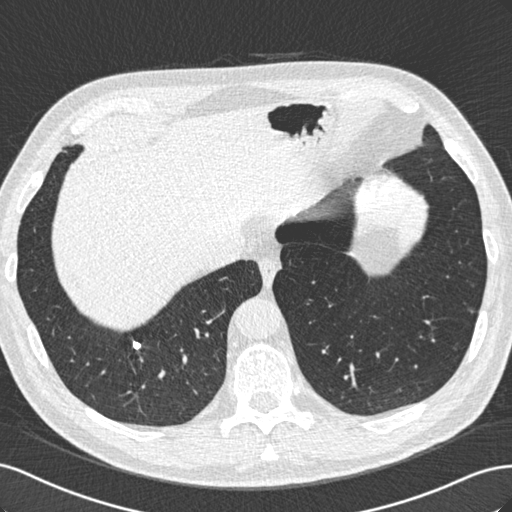
One axial slice (194 of 529, counting up from the lowest) of a chest CT acquired at 120 kVp with the B30f kernel; the image is 360 mm wide and the slice is 0.75 mm thick.
Two pulmonary nodules on this slice, listed from the image's left to its right. (1) Pulmonary nodule at left=131, top=340, right=143, bottom=351 (box = the union of the readers' outlines on this slice), outlined by two of the four readers; longest diameter on this slice 7.2 mm on average over the two outlines (5.7–8.7 mm). The readers' prevailing ratings and who disagreed, for the whole nodule: texture 5/5 (solid) from both readers; margin 5/5 (circumscribed), both readers agreeing; sphericity split among the readers: 4/5 (one), 5/5 (round) (one); calcification solid calcification from both readers; internal structure soft tissue, both readers agreeing; subtlety split among the readers: 4/5 (one), 5/5 (one); malignancy likelihood 1/5, both readers agreeing. (2) Pulmonary nodule outlined by three of the four readers, one of them on this slice; box left=468, top=308, right=476, bottom=313 (the one reader's outline on this slice); longest diameter on this slice 6.3 mm. Ratings, by the readers' most common answer with dissent counted, for the whole nodule: texture 5/5 (solid) by two of three readers; the rest gave 4/5 (one); most readers (two of three) put margin at 5/5 (circumscribed), others 4/5 (one); sphericity 5/5 (round), all three readers agreeing; calcification absent, all three readers agreeing; internal structure soft tissue, all three readers agreeing; subtlety split among the readers: 3/5 (one), 4/5 (one), 5/5 (one); malignancy likelihood split among the readers: 2/5 (one), 3/5 (one), 4/5 (one). Scale key (1–5): texture non-solid→solid, margin indistinct→circumscribed, sphericity linear→round, subtlety extremely subtle→obvious, malignancy likelihood highly unlikely→highly suspicious of cancer. Box edges are in pixels from the top-left corner of the image.